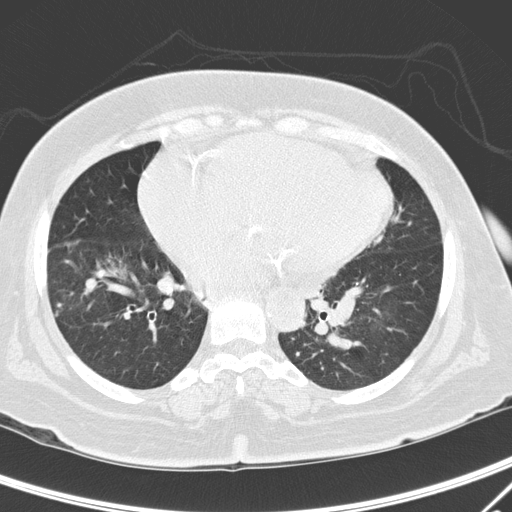
Axial chest CT slice 121 of 295 (counted from the lowest slice); 2.00 mm thick, image width 349 mm. Pulmonary nodule outlined by three of the four readers, one of them on this slice; box left=55, top=313, right=58, bottom=317 (the one reader's outline on this slice); longest diameter on this slice 3.4 mm. Ratings across the readers, for the whole nodule: texture from 4/5 to 5/5 (solid) across the three readers; margin from 1/5 (indistinct) to 4/5 across the three readers; sphericity 3/5 (ovoid), all three readers agreeing; calcification absent from all three readers; internal structure soft tissue from all three readers; subtlety from 4/5 to 5/5 across the three readers; malignancy likelihood 1–4/5 (the readers disagree). Scale key (1–5): texture non-solid→solid, margin indistinct→circumscribed, sphericity linear→round, subtlety extremely subtle→obvious, malignancy likelihood highly unlikely→highly suspicious of cancer. Box edges are in pixels from the top-left corner of the image.
Scan settings: 120 kVp, D reconstruction kernel.